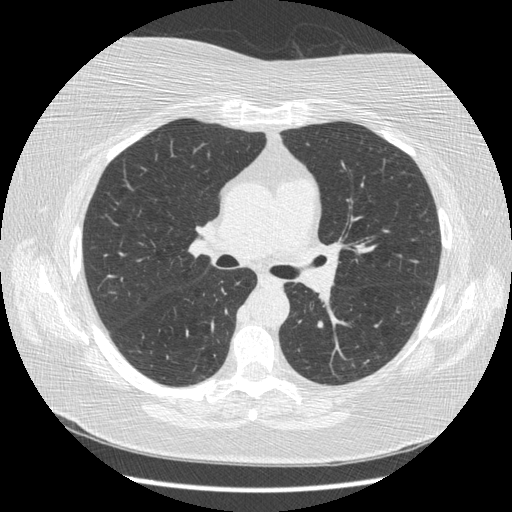
Chest CT, axial plane, 120 kVp, kernel STANDARD. Slice 277/481 from the bottom of the scan; thickness 1.25 mm; image width 360 mm.
No nodule 3 mm or larger was outlined here by any reader.